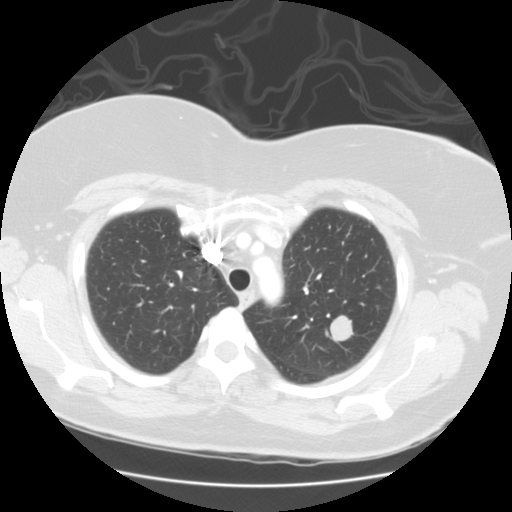
Axial chest CT slice 108 of 127 (counted from the lowest slice); 2.50 mm thick, image width 360 mm. Pulmonary nodule at left=329, top=314, right=355, bottom=344 (box = the union of the readers' outlines on this slice), outlined by all four readers; longest diameter on this slice 20.2–21.7 mm across the four outlines. Ratings across the readers, for the whole nodule: texture 5/5 (solid), all four readers agreeing; margin from 4/5 to 5/5 (circumscribed) across the four readers; sphericity from 4/5 to 5/5 (round) across the four readers; calcification absent, all four readers agreeing; internal structure soft tissue from all four readers; subtlety 5/5, all four readers agreeing; malignancy likelihood rated between 2 and 5 out of 5 by the four readers. Scale key (1–5): texture non-solid→solid, margin indistinct→circumscribed, sphericity linear→round, subtlety extremely subtle→obvious, malignancy likelihood highly unlikely→highly suspicious of cancer. Box edges are in pixels from the top-left corner of the image.
Tube voltage 120 kVp; convolution kernel STANDARD.